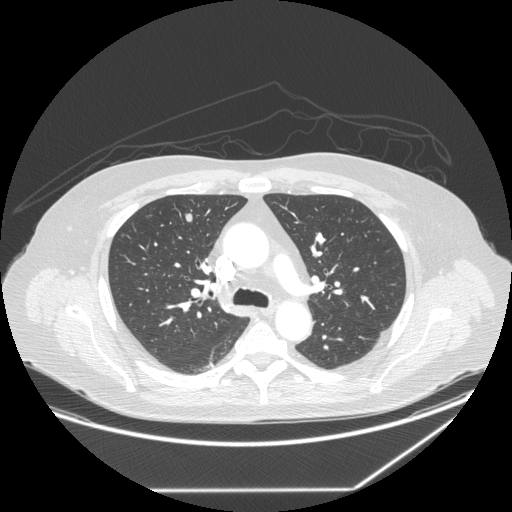
Axial chest CT slice 171 of 258 (counted from the lowest slice); tube voltage 120 kVp, convolution kernel STANDARD; slices 1.25 mm thick, image width 440 mm.
Pulmonary nodule at left=184, top=213, right=193, bottom=223 (box = the union of the readers' outlines on this slice), outlined by all four readers; median longest diameter on this slice 8.5 mm (readers' outlines 7.9–9.7 mm). Median ratings and the readers' spread, for the whole nodule: texture 5/5 (solid) from all four readers; median margin 5/5 (circumscribed) (readers ranged 4/5 to 5/5 (circumscribed)); median sphericity 3/5 (ovoid) (readers ranged 3/5 (ovoid) to 5/5 (round)); calcification absent from all four readers; internal structure soft tissue from all four readers; subtlety 4.5/5 at the median of four readers, spread 3–5; median malignancy likelihood 3/5 (readers ranged 2–4). Scale key (1–5): texture non-solid→solid, margin indistinct→circumscribed, sphericity linear→round, subtlety extremely subtle→obvious, malignancy likelihood highly unlikely→highly suspicious of cancer. Box edges are in pixels from the top-left corner of the image.